One axial slice (162 of 245, counting up from the lowest) of a chest CT acquired at 120 kVp with the STANDARD kernel; the image is 280 mm wide and the slice is 2.50 mm thick.
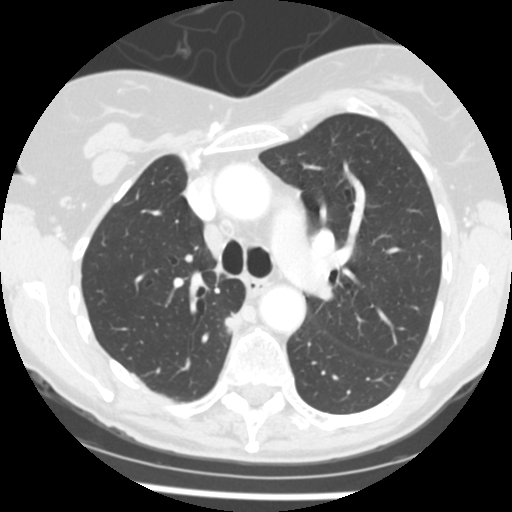
Pulmonary nodule, outlined by all four readers. Box on this slice left=224, top=312, right=243, bottom=335, the union of the readers' outlines on this slice; the four outlines give a longest diameter on this slice between 10.7 and 12.8 mm. Ratings across the readers, for the whole nodule: texture 5/5 (solid), all four readers agreeing; margin from 3/5 to 5/5 (circumscribed) across the four readers; sphericity from 2/5 to 5/5 (round) across the four readers; calcification absent, all four readers agreeing; internal structure soft tissue from all four readers; subtlety from 4/5 to 5/5 across the four readers; malignancy likelihood rated between 3 and 5 out of 5 by the four readers. Scale key (1–5): texture non-solid→solid, margin indistinct→circumscribed, sphericity linear→round, subtlety extremely subtle→obvious, malignancy likelihood highly unlikely→highly suspicious of cancer. Box edges are in pixels from the top-left corner of the image.